Chest CT, axial plane, 120 kVp, kernel B30f. Slice 258/536 from the bottom of the scan; thickness 0.75 mm; image width 336 mm.
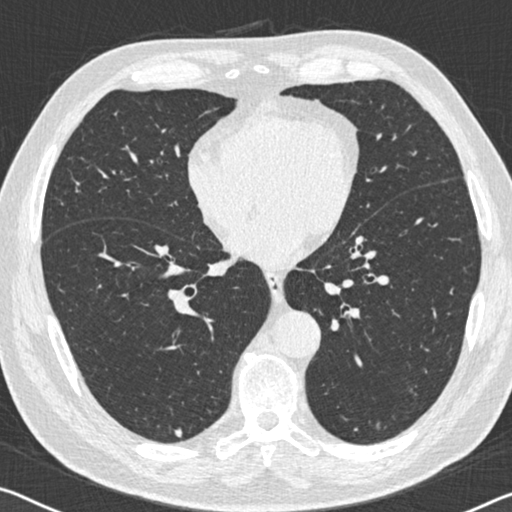
Two pulmonary nodules are outlined on this slice; from the image's left to its right: (1) Pulmonary nodule at left=174, top=428, right=183, bottom=438 (box = the union of the readers' outlines on this slice), outlined by three of the four readers; longest diameter on this slice 6.5 mm on average over the three outlines (5.3–7.1 mm). The readers' prevailing ratings and who disagreed, for the whole nodule: texture 5/5 (solid), all three readers agreeing; most readers (two of three) put margin at 4/5, others 3/5 (one); most readers (two of three) put sphericity at 3/5 (ovoid), others 4/5 (one); calcification absent by two of three readers, non-central calcification (one); internal structure soft tissue from all three readers; subtlety split among the readers: 3/5 (one), 4/5 (one), 5/5 (one); malignancy likelihood 2/5 by two of three readers; the rest gave 3/5 (one). (2) Pulmonary nodule, outlined by three of the four readers, two of them on this slice. Box on this slice left=375, top=422, right=380, bottom=429, the union of the readers' outlines on this slice; longest diameter on this slice 4.5 mm on average over the two outlines (4.2–4.8 mm). The readers' prevailing ratings and who disagreed, for the whole nodule: texture 5/5 (solid) from all three readers; margin 3/5 by two of three readers; the rest gave 2/5 (one); sphericity split among the readers: 1/5 (linear) (one), 2/5 (one), 3/5 (ovoid) (one); calcification absent from all three readers; internal structure soft tissue from all three readers; subtlety split among the readers: 2/5 (one), 3/5 (one), 5/5 (one); most readers (two of three) put malignancy likelihood at 3/5, others 1/5 (one). Scale key (1–5): texture non-solid→solid, margin indistinct→circumscribed, sphericity linear→round, subtlety extremely subtle→obvious, malignancy likelihood highly unlikely→highly suspicious of cancer. Box edges are in pixels from the top-left corner of the image.